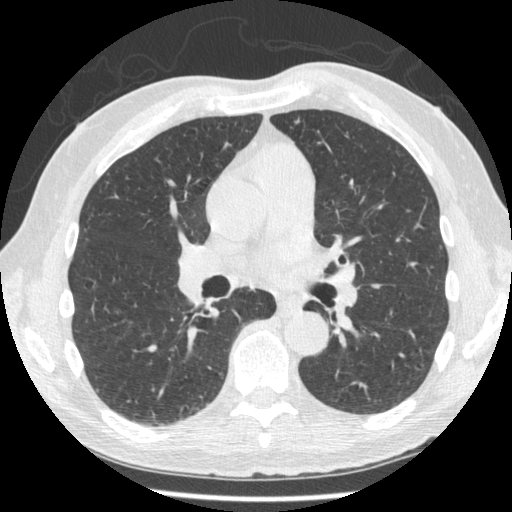
Axial chest CT slice 251 of 481 (counted from the lowest slice); 1.25 mm thick, image width 340 mm. Pulmonary nodule outlined by one of the four readers; box left=292, top=116, right=299, bottom=125 (that reader's outline on this slice); longest diameter on this slice 6.3 mm. That reader's ratings, for the whole nodule: texture 5/5 (solid); margin 5/5 (circumscribed); sphericity 3/5 (ovoid); calcification absent; internal structure soft tissue; subtlety 4/5; malignancy likelihood 3/5. Scale key (1–5): texture non-solid→solid, margin indistinct→circumscribed, sphericity linear→round, subtlety extremely subtle→obvious, malignancy likelihood highly unlikely→highly suspicious of cancer. Box edges are in pixels from the top-left corner of the image.
Tube voltage 120 kVp; convolution kernel STANDARD.